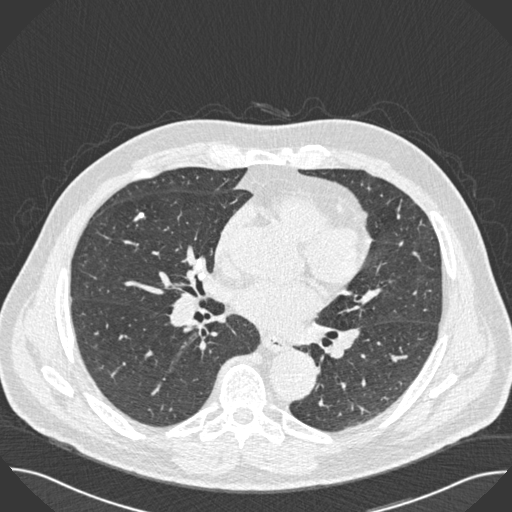
Axial slice 268 of 493 of a chest CT (slice 1 is the lowest), reconstructed with the B30f kernel at 120 kVp; 0.75 mm slice thickness and 390 mm image width.
Pulmonary nodule, outlined by all four readers. Box on this slice left=134, top=212, right=145, bottom=222, the union of the readers' outlines on this slice; longest diameter on this slice 8.4 mm on average over the four outlines (3.8–10.4 mm). Ratings, by the readers' most common answer with dissent counted, for the whole nodule: texture 5/5 (solid), all four readers agreeing; margin 5/5 (circumscribed) by two of four readers; the rest gave 3/5 (one), 4/5 (one); sphericity 3/5 (ovoid) by two of four readers; the rest gave 4/5 (one), 5/5 (round) (one); calcification solid calcification, all four readers agreeing; internal structure soft tissue, all four readers agreeing; subtlety 5/5 by three of four readers; the rest gave 4/5 (one); malignancy likelihood 1/5, all four readers agreeing. Scale key (1–5): texture non-solid→solid, margin indistinct→circumscribed, sphericity linear→round, subtlety extremely subtle→obvious, malignancy likelihood highly unlikely→highly suspicious of cancer. Box edges are in pixels from the top-left corner of the image.